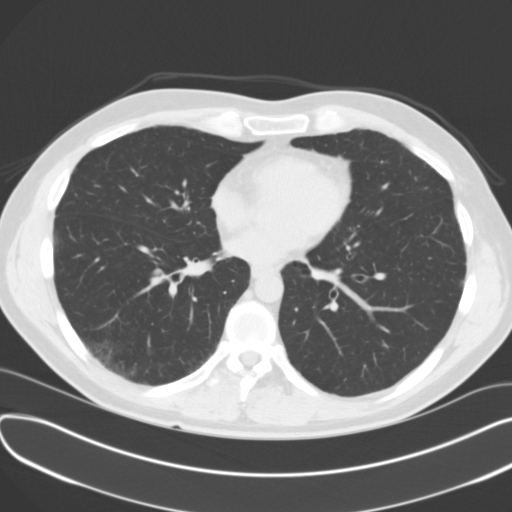
Axial chest CT slice 63 of 131 (counted from the lowest slice); 3.00 mm thick, image width 369 mm. The readers outlined no nodule of 3 mm or more on this slice.
Scan settings: 120 kVp, B31f reconstruction kernel.